Axial slice 111 of 145 of a chest CT (slice 1 is the lowest), reconstructed with the LUNG kernel at 120 kVp; 2.50 mm slice thickness and 400 mm image width.
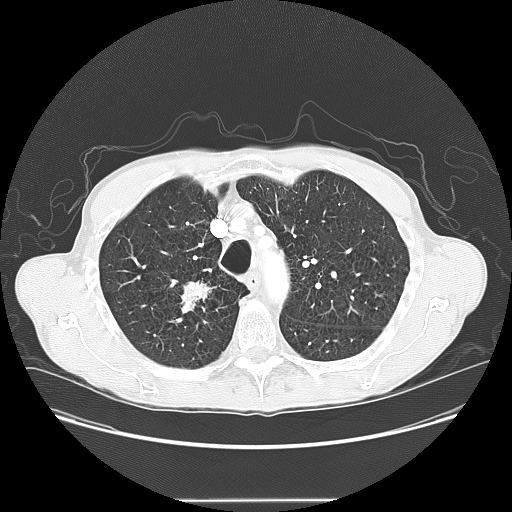
Pulmonary nodule at left=179, top=280, right=216, bottom=314 (box = the union of the readers' outlines on this slice), outlined by all four readers; median longest diameter on this slice 31.4 mm (readers' outlines 29.3–35.6 mm). Median ratings and the readers' spread, for the whole nodule: median texture 5/5 (solid) (readers ranged 4/5 to 5/5 (solid)); median margin 3/5 (readers ranged 2/5 to 4/5); sphericity 4/5 at the median of four readers, spread 3/5 (ovoid) to 5/5 (round); calcification absent, all four readers agreeing; internal structure soft tissue, all four readers agreeing; subtlety 5/5 from all four readers; malignancy likelihood 5/5 at the median of four readers, spread 4–5. Scale key (1–5): texture non-solid→solid, margin indistinct→circumscribed, sphericity linear→round, subtlety extremely subtle→obvious, malignancy likelihood highly unlikely→highly suspicious of cancer. Box edges are in pixels from the top-left corner of the image.